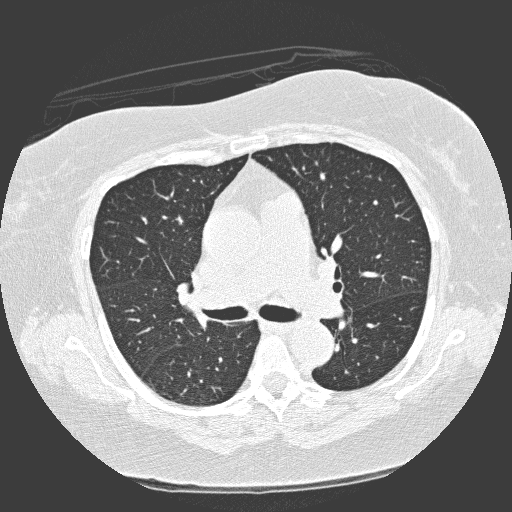
Axial chest CT slice 198 of 300 (counted from the lowest slice); 1.00 mm thick, image width 335 mm. Pulmonary nodule at left=178, top=217, right=182, bottom=223 (box = that reader's outline on this slice), outlined by one of the four readers; longest diameter on this slice 4.1 mm. Ratings by that reader, for the whole nodule: texture 3/5 (part-solid); margin 4/5; sphericity 2/5; calcification absent; internal structure soft tissue; subtlety 3/5; malignancy likelihood 2/5. Scale key (1–5): texture non-solid→solid, margin indistinct→circumscribed, sphericity linear→round, subtlety extremely subtle→obvious, malignancy likelihood highly unlikely→highly suspicious of cancer. Box edges are in pixels from the top-left corner of the image.
Tube voltage 120 kVp; convolution kernel D.